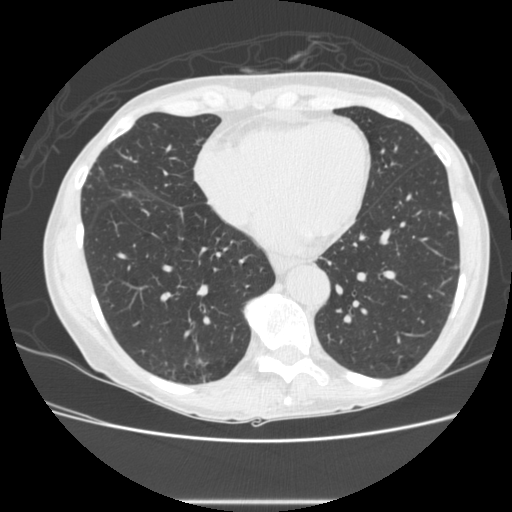
Axial chest CT slice 100 of 265 (counted from the lowest slice); tube voltage 120 kVp, convolution kernel STANDARD; slices 1.25 mm thick, image width 343 mm.
Pulmonary nodule, outlined by three of the four readers, two of them on this slice. Box on this slice left=453, top=263, right=458, bottom=270, the union of the readers' outlines on this slice; longest diameter on this slice 4.4 mm on average over the two outlines (3.9–4.9 mm). Ratings, by the readers' most common answer with dissent counted, for the whole nodule: most readers (two of three) put texture at 5/5 (solid), others 4/5 (one); margin 5/5 (circumscribed) from all three readers; sphericity 3/5 (ovoid) by two of three readers; the rest gave 5/5 (round) (one); calcification absent by two of three readers, central calcification (one); internal structure soft tissue, all three readers agreeing; most readers (two of three) put subtlety at 5/5, others 3/5 (one); malignancy likelihood 2/5 from all three readers. Scale key (1–5): texture non-solid→solid, margin indistinct→circumscribed, sphericity linear→round, subtlety extremely subtle→obvious, malignancy likelihood highly unlikely→highly suspicious of cancer. Box edges are in pixels from the top-left corner of the image.